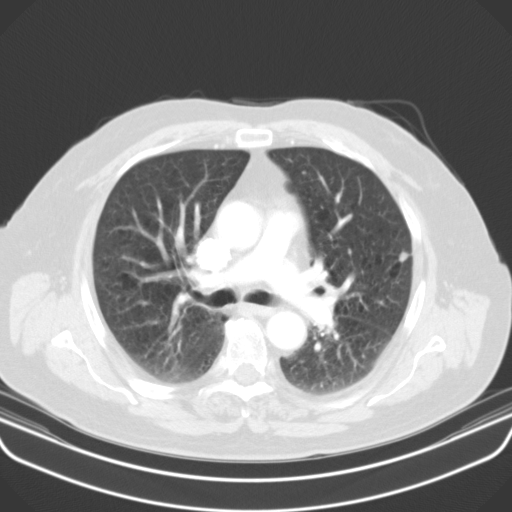
Axial chest CT slice 70 of 107 (counted from the lowest slice); 3.00 mm thick, image width 380 mm. Pulmonary nodule at left=398, top=251, right=409, bottom=262 (box = the union of the readers' outlines on this slice), outlined by all four readers; longest diameter on this slice 8.5 mm on average over the four outlines (7.9–9.1 mm). Ratings, by the readers' most common answer with dissent counted, for the whole nodule: texture 5/5 (solid) by three of four readers; the rest gave 4/5 (one); margin 5/5 (circumscribed) by two of four readers; the rest gave 2/5 (one), 4/5 (one); sphericity 3/5 (ovoid) by two of four readers; the rest gave 4/5 (one), 5/5 (round) (one); calcification absent, all four readers agreeing; internal structure soft tissue from all four readers; subtlety 5/5 by two of four readers; the rest gave 3/5 (one), 4/5 (one); malignancy likelihood 3/5 by two of four readers; the rest gave 2/5 (one), 4/5 (one). Scale key (1–5): texture non-solid→solid, margin indistinct→circumscribed, sphericity linear→round, subtlety extremely subtle→obvious, malignancy likelihood highly unlikely→highly suspicious of cancer. Box edges are in pixels from the top-left corner of the image.
Acquired at 130 kVp and reconstructed with the B31s kernel.